Axial slice 302 of 541 of a chest CT (slice 1 is the lowest), reconstructed with the STANDARD kernel at 120 kVp; 1.25 mm slice thickness and 300 mm image width.
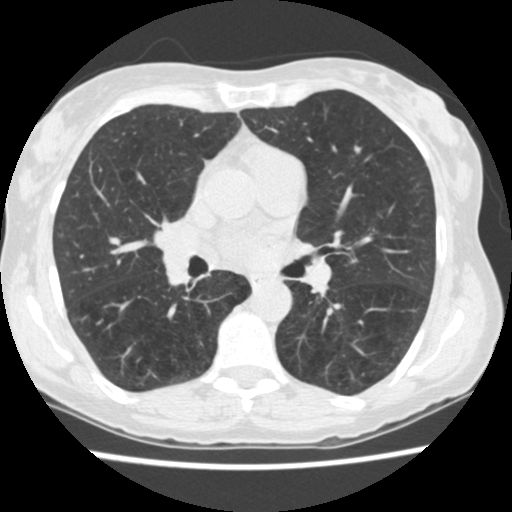
The readers outlined no nodule of 3 mm or more on this slice.